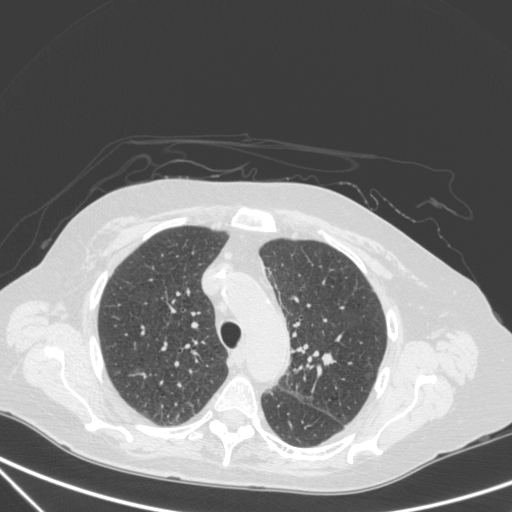
Chest CT, axial plane, 120 kVp, kernel C. Slice 244/350 from the bottom of the scan; thickness 1.50 mm; image width 371 mm.
Pulmonary nodule, outlined by all four readers. Box on this slice left=322, top=353, right=336, bottom=365, the union of the readers' outlines on this slice; longest diameter on this slice 8.8–11.1 mm across the four outlines. Ratings across the readers, for the whole nodule: texture 5/5 (solid) from all four readers; margin 4/5 from all four readers; sphericity from 3/5 (ovoid) to 4/5 across the four readers; calcification absent, all four readers agreeing; internal structure soft tissue, all four readers agreeing; subtlety rated between 4 and 5 out of 5 by the four readers; malignancy likelihood from 2/5 to 5/5 across the four readers. Scale key (1–5): texture non-solid→solid, margin indistinct→circumscribed, sphericity linear→round, subtlety extremely subtle→obvious, malignancy likelihood highly unlikely→highly suspicious of cancer. Box edges are in pixels from the top-left corner of the image.